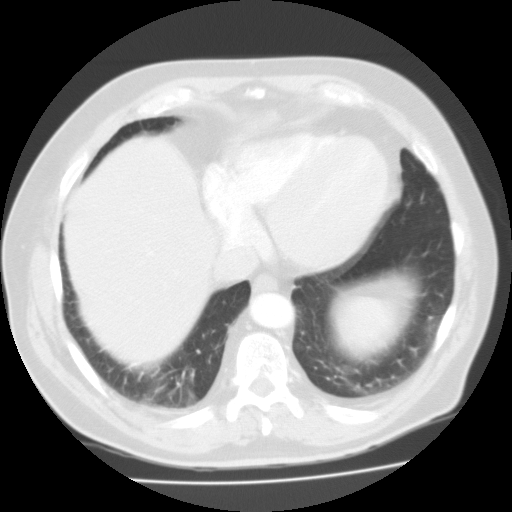
Axial chest CT slice 50 of 125 (counted from the lowest slice); 3.00 mm thick, image width 369 mm. Pulmonary nodule, outlined by all four readers, two of them on this slice. Box on this slice left=429, top=316, right=433, bottom=320, the union of the readers' outlines on this slice; median longest diameter on this slice 3.1 mm (readers' outlines 2.0–4.1 mm). Ratings, median across the readers with their spread, for the whole nodule: median texture 3.5/5 (readers ranged 3/5 (part-solid) to 5/5 (solid)); median margin 3/5 (readers ranged 1/5 (indistinct) to 5/5 (circumscribed)); median sphericity 3/5 (ovoid) (readers ranged 3/5 (ovoid) to 4/5); calcification absent from all four readers; internal structure soft tissue, all four readers agreeing; subtlety 4/5 at the median of four readers, spread 3–5; malignancy likelihood 3/5 at the median of four readers, spread 2–3. Scale key (1–5): texture non-solid→solid, margin indistinct→circumscribed, sphericity linear→round, subtlety extremely subtle→obvious, malignancy likelihood highly unlikely→highly suspicious of cancer. Box edges are in pixels from the top-left corner of the image.
Scan settings: 135 kVp, FC01 reconstruction kernel.